Chest CT, axial plane, 120 kVp, kernel STANDARD. Slice 75/232 from the bottom of the scan; thickness 1.25 mm; image width 380 mm.
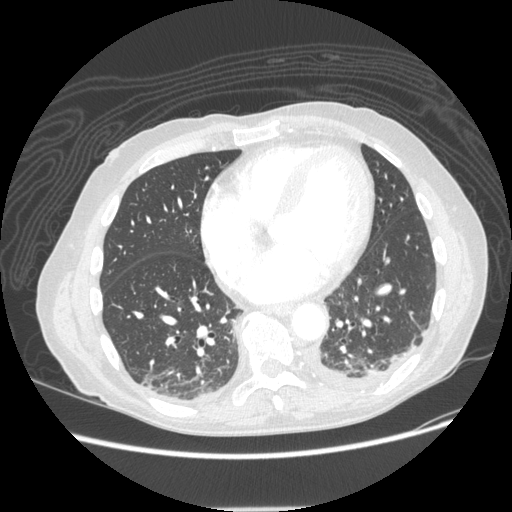
No nodule of 3 mm or larger was outlined by any of the four readers on this slice.